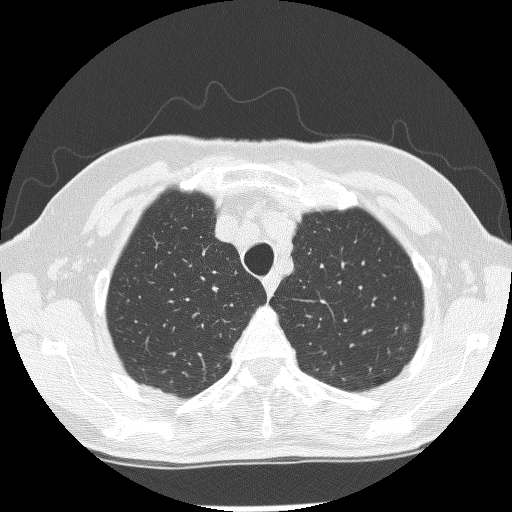
Slice 206/245 of a chest CT, counting up from the lowest; image width 303 mm, slice thickness 1.25 mm. Pulmonary nodule, outlined by three of the four readers. Box on this slice left=402, top=324, right=409, bottom=332, the union of the readers' outlines on this slice; median longest diameter on this slice 5.1 mm (readers' outlines 4.5–5.3 mm). Ratings, median across the readers with their spread, for the whole nodule: texture 1/5 (non-solid) at the median of three readers, spread 1/5 (non-solid) to 2/5; median margin 2/5 (readers ranged 2/5 to 5/5 (circumscribed)); sphericity 3/5 (ovoid), all three readers agreeing; calcification absent, all three readers agreeing; internal structure soft tissue from all three readers; median subtlety 2/5 (readers ranged 1–2); malignancy likelihood 3/5 at the median of three readers, spread 2–3. Scale key (1–5): texture non-solid→solid, margin indistinct→circumscribed, sphericity linear→round, subtlety extremely subtle→obvious, malignancy likelihood highly unlikely→highly suspicious of cancer. Box edges are in pixels from the top-left corner of the image.
Tube voltage 120 kVp; convolution kernel BONE.